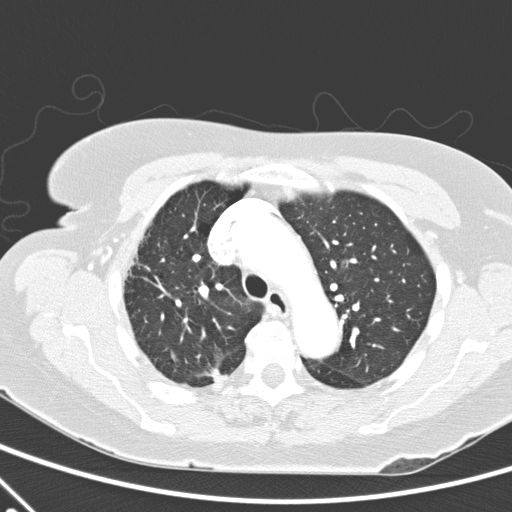
Axial chest CT slice 167 of 248 (counted from the lowest slice); 2.00 mm thick, image width 324 mm. Pulmonary nodule, outlined by one of the four readers. Box on this slice left=212, top=369, right=227, bottom=381, that reader's outline on this slice; longest diameter on this slice 9.8 mm. That reader's ratings, for the whole nodule: texture 5/5 (solid); margin 1/5 (indistinct); sphericity 2/5; calcification absent; internal structure soft tissue; subtlety 4/5; malignancy likelihood 2/5. Scale key (1–5): texture non-solid→solid, margin indistinct→circumscribed, sphericity linear→round, subtlety extremely subtle→obvious, malignancy likelihood highly unlikely→highly suspicious of cancer. Box edges are in pixels from the top-left corner of the image.
Tube voltage 120 kVp; convolution kernel D.